Axial chest CT slice 179 of 462 (counted from the lowest slice); tube voltage 120 kVp, convolution kernel STANDARD; slices 1.25 mm thick, image width 380 mm.
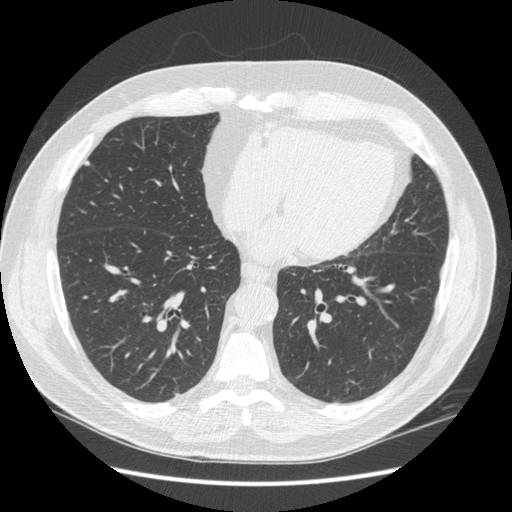
Pulmonary nodule, outlined by all four readers. Box on this slice left=82, top=160, right=90, bottom=167, the union of the readers' outlines on this slice; longest diameter on this slice 5.2–6.6 mm across the four outlines. The readers' ratings, as ranges where they differ, for the whole nodule: texture 5/5 (solid) from all four readers; margin from 4/5 to 5/5 (circumscribed) across the four readers; sphericity from 2/5 to 5/5 (round) across the four readers; calcification absent, all four readers agreeing; internal structure soft tissue, all four readers agreeing; subtlety rated between 3 and 4 out of 5 by the four readers; malignancy likelihood rated between 1 and 3 out of 5 by the four readers. Scale key (1–5): texture non-solid→solid, margin indistinct→circumscribed, sphericity linear→round, subtlety extremely subtle→obvious, malignancy likelihood highly unlikely→highly suspicious of cancer. Box edges are in pixels from the top-left corner of the image.